Chest CT, axial plane, 130 kVp, kernel B40s. Slice 155/278 from the bottom of the scan; thickness 3.00 mm; image width 500 mm.
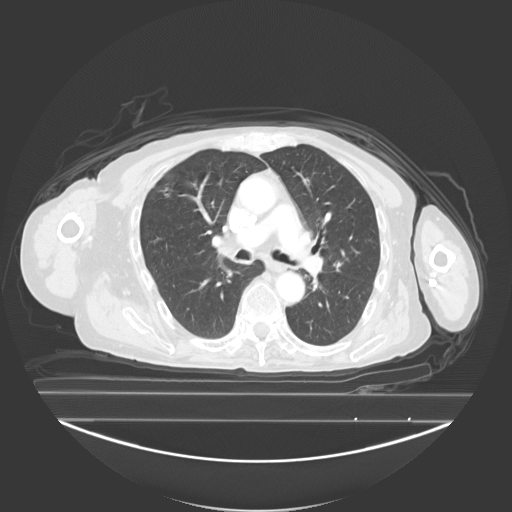
Two pulmonary nodules are outlined on this slice; from the image's left to its right: (1) Pulmonary nodule outlined by two of the four readers, one of them on this slice; box left=165, top=194, right=169, bottom=197 (the one reader's outline on this slice); longest diameter on this slice 4.9 mm. Ratings across the readers, for the whole nodule: texture from 3/5 (part-solid) to 5/5 (solid) across the two readers; margin from 3/5 to 4/5 across the two readers; sphericity 4/5, both readers agreeing; calcification absent, both readers agreeing; internal structure soft tissue from both readers; subtlety 3–4/5 (the readers disagree); malignancy likelihood 1–3/5 (the readers disagree). (2) Pulmonary nodule at left=333, top=262, right=343, bottom=272 (box = the union of the readers' outlines on this slice), outlined by three of the four readers; median longest diameter on this slice 8.4 mm (readers' outlines 6.2–10.6 mm). Ratings, median across the readers with their spread, for the whole nodule: median texture 5/5 (solid) (readers ranged 4/5 to 5/5 (solid)); margin 4/5, all three readers agreeing; median sphericity 5/5 (round) (readers ranged 4/5 to 5/5 (round)); calcification absent from all three readers; internal structure soft tissue, all three readers agreeing; median subtlety 4/5 (readers ranged 3–5); median malignancy likelihood 3/5 (readers ranged 2–4). Scale key (1–5): texture non-solid→solid, margin indistinct→circumscribed, sphericity linear→round, subtlety extremely subtle→obvious, malignancy likelihood highly unlikely→highly suspicious of cancer. Box edges are in pixels from the top-left corner of the image.